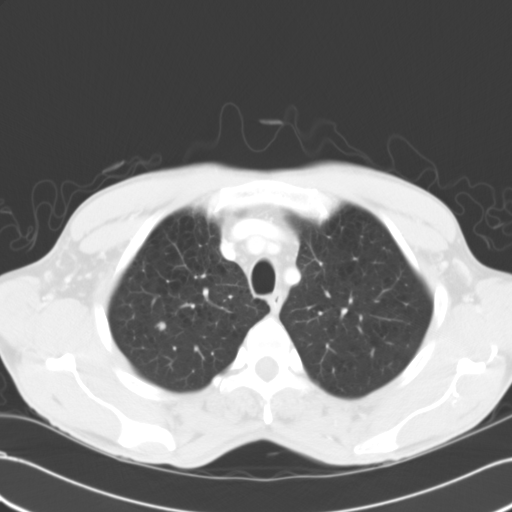
Axial chest CT slice 122 of 137 (counted from the lowest slice); 5.00 mm thick, image width 354 mm. Pulmonary nodule at left=155, top=321, right=166, bottom=331 (box = the union of the readers' outlines on this slice), outlined by three of the four readers; the three outlines give a longest diameter on this slice between 7.5 and 8.1 mm. The readers' ratings, as ranges where they differ, for the whole nodule: texture from 4/5 to 5/5 (solid) across the three readers; margin from 4/5 to 5/5 (circumscribed) across the three readers; sphericity from 3/5 (ovoid) to 5/5 (round) across the three readers; calcification absent, all three readers agreeing; internal structure soft tissue from all three readers; subtlety from 3/5 to 5/5 across the three readers; malignancy likelihood rated between 2 and 3 out of 5 by the three readers. Scale key (1–5): texture non-solid→solid, margin indistinct→circumscribed, sphericity linear→round, subtlety extremely subtle→obvious, malignancy likelihood highly unlikely→highly suspicious of cancer. Box edges are in pixels from the top-left corner of the image.
Scan settings: 120 kVp, B31f reconstruction kernel.